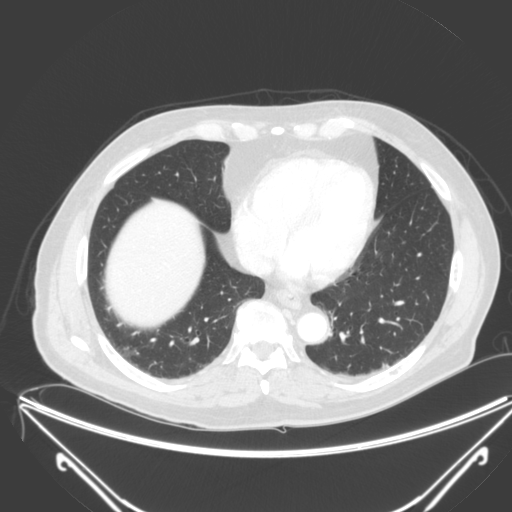
Axial chest CT slice 73 of 250 (counted from the lowest slice); tube voltage 120 kVp, convolution kernel B; slices 2.00 mm thick, image width 427 mm.
Pulmonary nodule at left=382, top=363, right=390, bottom=369 (box = the union of the readers' outlines on this slice), outlined by all four readers, three of them on this slice; the three outlines give a longest diameter on this slice between 4.9 and 7.1 mm. Ratings across the readers, for the whole nodule: texture from 4/5 to 5/5 (solid) across the four readers; margin from 2/5 to 4/5 across the four readers; sphericity from 3/5 (ovoid) to 5/5 (round) across the four readers; calcification absent from all four readers; internal structure soft tissue from all four readers; subtlety 5/5, all four readers agreeing; malignancy likelihood 3–5/5 (the readers disagree). Scale key (1–5): texture non-solid→solid, margin indistinct→circumscribed, sphericity linear→round, subtlety extremely subtle→obvious, malignancy likelihood highly unlikely→highly suspicious of cancer. Box edges are in pixels from the top-left corner of the image.